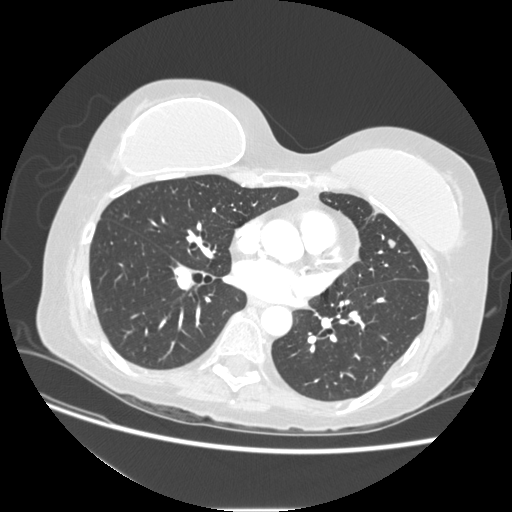
Axial slice 112 of 232 of a chest CT (slice 1 is the lowest), reconstructed with the STANDARD kernel at 120 kVp; 1.25 mm slice thickness and 360 mm image width.
Pulmonary nodule, outlined by three of the four readers. Box on this slice left=387, top=238, right=397, bottom=249, the union of the readers' outlines on this slice; longest diameter on this slice 7.7 mm on average over the three outlines (7.2–8.5 mm). The readers' prevailing ratings and who disagreed, for the whole nodule: texture 5/5 (solid) by two of three readers; the rest gave 4/5 (one); margin 5/5 (circumscribed), all three readers agreeing; most readers (two of three) put sphericity at 3/5 (ovoid), others 4/5 (one); calcification absent, all three readers agreeing; internal structure soft tissue from all three readers; subtlety 4/5 by two of three readers; the rest gave 2/5 (one); malignancy likelihood 3/5 from all three readers. Scale key (1–5): texture non-solid→solid, margin indistinct→circumscribed, sphericity linear→round, subtlety extremely subtle→obvious, malignancy likelihood highly unlikely→highly suspicious of cancer. Box edges are in pixels from the top-left corner of the image.